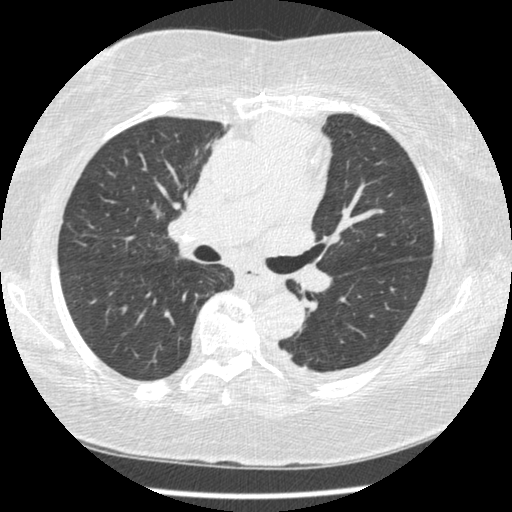
Axial slice 195 of 375 of a chest CT (slice 1 is the lowest), reconstructed with the STANDARD kernel at 120 kVp; 1.25 mm slice thickness and 320 mm image width.
No nodule 3 mm or larger was outlined here by any reader.